Chest CT, axial plane, 120 kVp, kernel STANDARD. Slice 75/131 from the bottom of the scan; thickness 2.50 mm; image width 400 mm.
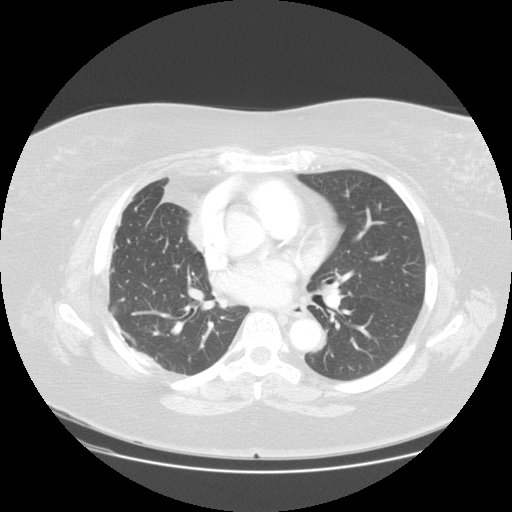
This slice carries no reader outline of a nodule 3 mm or larger.